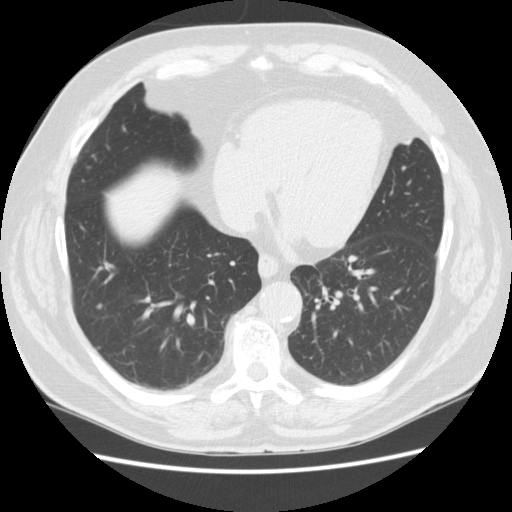
Axial chest CT slice 61 of 148 (counted from the lowest slice); tube voltage 120 kVp, convolution kernel STANDARD; slices 2.50 mm thick, image width 360 mm.
Pulmonary nodule at left=94, top=302, right=103, bottom=310 (box = the union of the readers' outlines on this slice), outlined by all four readers; median longest diameter on this slice 5.6 mm (readers' outlines 4.7–6.9 mm). Median ratings and the readers' spread, for the whole nodule: median texture 5/5 (solid) (readers ranged 4/5 to 5/5 (solid)); median margin 5/5 (circumscribed) (readers ranged 4/5 to 5/5 (circumscribed)); sphericity 4.5/5 at the median of four readers, spread 4/5 to 5/5 (round); calcification absent, all four readers agreeing; internal structure soft tissue, all four readers agreeing; median subtlety 3/5 (readers ranged 2–5); median malignancy likelihood 2/5 (readers ranged 2–3). Scale key (1–5): texture non-solid→solid, margin indistinct→circumscribed, sphericity linear→round, subtlety extremely subtle→obvious, malignancy likelihood highly unlikely→highly suspicious of cancer. Box edges are in pixels from the top-left corner of the image.